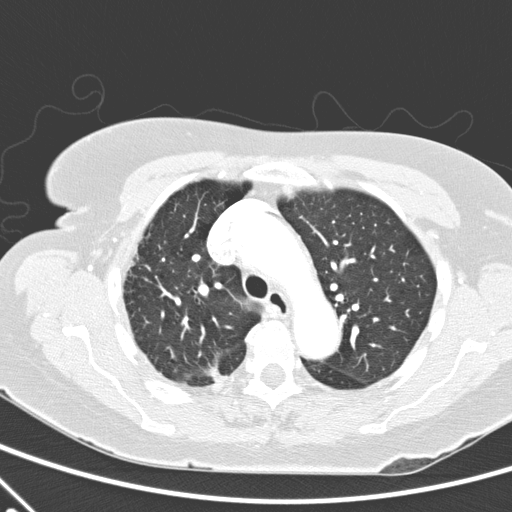
This is axial slice 166 of 248 (slice 1 is the lowest) of a chest CT; the image is 324 mm wide and the slice is 2.00 mm thick. Pulmonary nodule outlined by one of the four readers; box left=210, top=368, right=229, bottom=382 (that reader's outline on this slice); longest diameter on this slice 12.8 mm. That reader's ratings, for the whole nodule: texture 5/5 (solid); margin 1/5 (indistinct); sphericity 2/5; calcification absent; internal structure soft tissue; subtlety 4/5; malignancy likelihood 2/5. Scale key (1–5): texture non-solid→solid, margin indistinct→circumscribed, sphericity linear→round, subtlety extremely subtle→obvious, malignancy likelihood highly unlikely→highly suspicious of cancer. Box edges are in pixels from the top-left corner of the image.
Scan settings: 120 kVp, D reconstruction kernel.